Axial chest CT slice 360 of 481 (counted from the lowest slice); tube voltage 120 kVp, convolution kernel STANDARD; slices 1.25 mm thick, image width 360 mm.
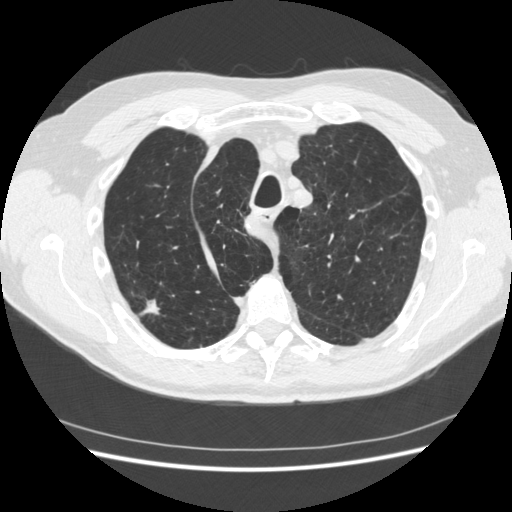
Pulmonary nodule, outlined by all four readers. Box on this slice left=131, top=292, right=166, bottom=317, the union of the readers' outlines on this slice; the four outlines give a longest diameter on this slice between 13.0 and 30.2 mm. The readers' ratings, as ranges where they differ, for the whole nodule: texture from 4/5 to 5/5 (solid) across the four readers; margin from 1/5 (indistinct) to 4/5 across the four readers; sphericity from 2/5 to 5/5 (round) across the four readers; calcification absent from all four readers; internal structure soft tissue from all four readers; subtlety 5/5 from all four readers; malignancy likelihood 4–5/5 (the readers disagree). Scale key (1–5): texture non-solid→solid, margin indistinct→circumscribed, sphericity linear→round, subtlety extremely subtle→obvious, malignancy likelihood highly unlikely→highly suspicious of cancer. Box edges are in pixels from the top-left corner of the image.